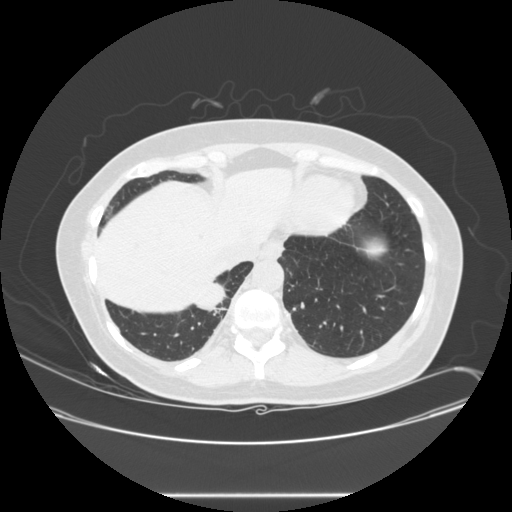
One axial slice (84 of 257, counting up from the lowest) of a chest CT acquired at 120 kVp with the STANDARD kernel; the image is 400 mm wide and the slice is 1.25 mm thick.
Pulmonary nodule outlined by three of the four readers; box left=194, top=283, right=225, bottom=311 (the union of the readers' outlines on this slice); longest diameter on this slice 24.1–27.7 mm across the three outlines. The readers' ratings, as ranges where they differ, for the whole nodule: texture 5/5 (solid), all three readers agreeing; margin 5/5 (circumscribed), all three readers agreeing; sphericity 4/5 from all three readers; calcification absent, all three readers agreeing; internal structure soft tissue from all three readers; subtlety 5/5, all three readers agreeing; malignancy likelihood rated between 2 and 5 out of 5 by the three readers. Scale key (1–5): texture non-solid→solid, margin indistinct→circumscribed, sphericity linear→round, subtlety extremely subtle→obvious, malignancy likelihood highly unlikely→highly suspicious of cancer. Box edges are in pixels from the top-left corner of the image.